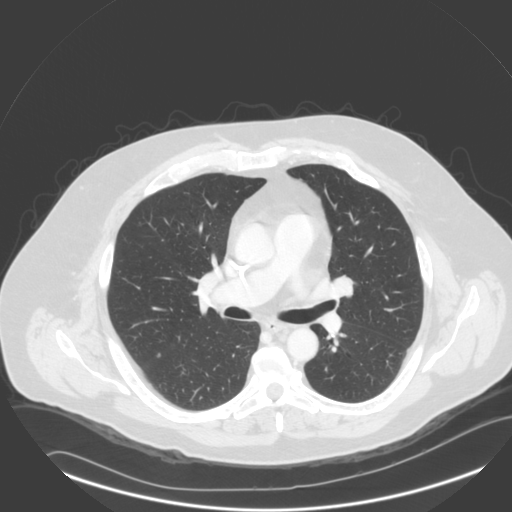
One axial slice (186 of 305, counting up from the lowest) of a chest CT acquired at 140 kVp with the B kernel; the image is 427 mm wide and the slice is 2.00 mm thick.
Pulmonary nodule at left=156, top=353, right=161, bottom=358 (box = the union of the readers' outlines on this slice), outlined by all four readers, three of them on this slice; longest diameter on this slice 4.2 mm on average over the three outlines (3.0–5.3 mm). Ratings, by the readers' most common answer with dissent counted, for the whole nodule: texture 5/5 (solid) from all four readers; margin 5/5 (circumscribed), all four readers agreeing; sphericity 4/5 by three of four readers; the rest gave 5/5 (round) (one); calcification absent, all four readers agreeing; internal structure soft tissue, all four readers agreeing; subtlety 5/5 by three of four readers; the rest gave 4/5 (one); malignancy likelihood 3/5 by three of four readers; the rest gave 2/5 (one). Scale key (1–5): texture non-solid→solid, margin indistinct→circumscribed, sphericity linear→round, subtlety extremely subtle→obvious, malignancy likelihood highly unlikely→highly suspicious of cancer. Box edges are in pixels from the top-left corner of the image.